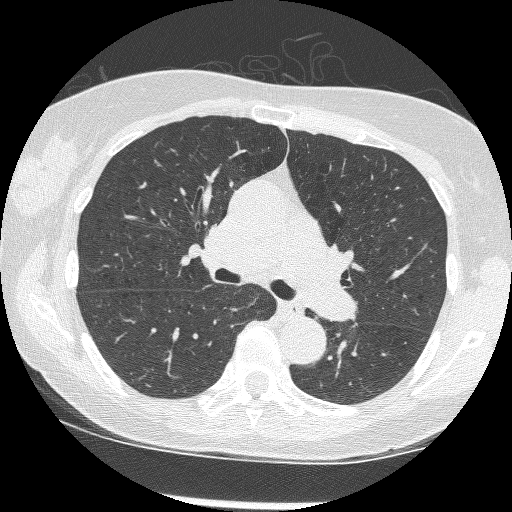
One axial slice (154 of 246, counting up from the lowest) of a chest CT acquired at 120 kVp with the BONE kernel; the image is 300 mm wide and the slice is 1.25 mm thick.
No nodule 3 mm or larger was outlined here by any reader.